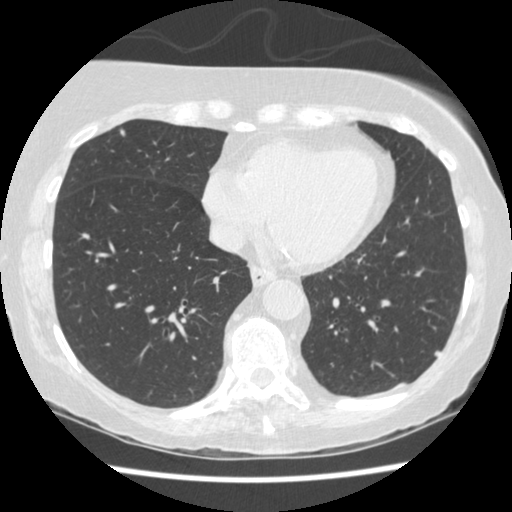
One axial slice (128 of 458, counting up from the lowest) of a chest CT acquired at 120 kVp with the STANDARD kernel; the image is 320 mm wide and the slice is 1.25 mm thick.
Pulmonary nodule at left=433, top=350, right=442, bottom=357 (box = the union of the readers' outlines on this slice), outlined by all four readers; longest diameter on this slice 4.9 mm on average over the four outlines (4.5–5.6 mm). The readers' prevailing ratings and who disagreed, for the whole nodule: texture 5/5 (solid) by three of four readers; the rest gave 4/5 (one); margin 5/5 (circumscribed) by three of four readers; the rest gave 3/5 (one); sphericity 4/5 by three of four readers; the rest gave 2/5 (one); calcification absent from all four readers; internal structure soft tissue, all four readers agreeing; subtlety 4/5 by two of four readers; the rest gave 3/5 (one), 5/5 (one); malignancy likelihood split among the readers: 2/5 (two), 3/5 (two). Scale key (1–5): texture non-solid→solid, margin indistinct→circumscribed, sphericity linear→round, subtlety extremely subtle→obvious, malignancy likelihood highly unlikely→highly suspicious of cancer. Box edges are in pixels from the top-left corner of the image.